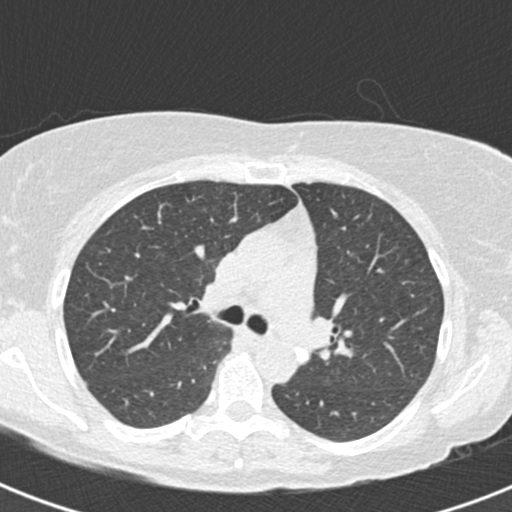
One axial slice (110 of 166, counting up from the lowest) of a chest CT acquired at 120 kVp with the B30f kernel; the image is 290 mm wide and the slice is 2.00 mm thick.
This slice carries no reader outline of a nodule 3 mm or larger.